One axial slice (44 of 120, counting up from the lowest) of a chest CT acquired at 140 kVp with the BONE kernel; the image is 295 mm wide and the slice is 2.50 mm thick.
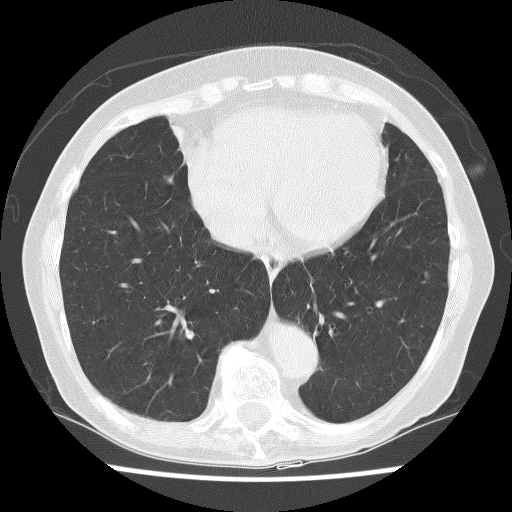
Pulmonary nodule at left=423, top=271, right=430, bottom=280 (box = the union of the readers' outlines on this slice), outlined by all four readers; median longest diameter on this slice 4.8 mm (readers' outlines 3.6–5.4 mm). Median ratings and the readers' spread, for the whole nodule: median texture 5/5 (solid) (readers ranged 3/5 (part-solid) to 5/5 (solid)); margin 4/5 at the median of four readers, spread 3/5 to 5/5 (circumscribed); median sphericity 4/5 (readers ranged 3/5 (ovoid) to 5/5 (round)); calcification absent from all four readers; internal structure: soft tissue (three), fluid (one); median subtlety 3.5/5 (readers ranged 3–4); malignancy likelihood 2.5/5 at the median of four readers, spread 1–3. Scale key (1–5): texture non-solid→solid, margin indistinct→circumscribed, sphericity linear→round, subtlety extremely subtle→obvious, malignancy likelihood highly unlikely→highly suspicious of cancer. Box edges are in pixels from the top-left corner of the image.